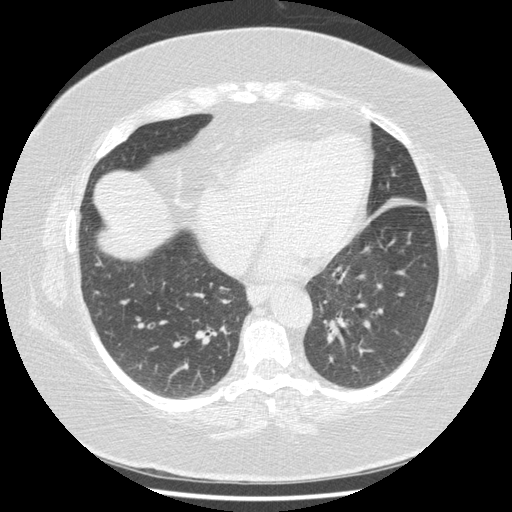
One axial slice (165 of 417, counting up from the lowest) of a chest CT acquired at 120 kVp with the STANDARD kernel; the image is 360 mm wide and the slice is 1.25 mm thick.
Pulmonary nodule at left=426, top=296, right=430, bottom=302 (box = the one reader's outline on this slice), outlined by all four readers, one of them on this slice; longest diameter on this slice 4.7 mm. The readers' ratings, as ranges where they differ, for the whole nodule: texture 5/5 (solid), all four readers agreeing; margin from 4/5 to 5/5 (circumscribed) across the four readers; sphericity from 3/5 (ovoid) to 4/5 across the four readers; calcification absent, all four readers agreeing; internal structure soft tissue, all four readers agreeing; subtlety from 4/5 to 5/5 across the four readers; malignancy likelihood from 3/5 to 4/5 across the four readers. Scale key (1–5): texture non-solid→solid, margin indistinct→circumscribed, sphericity linear→round, subtlety extremely subtle→obvious, malignancy likelihood highly unlikely→highly suspicious of cancer. Box edges are in pixels from the top-left corner of the image.